Chest CT, axial plane, 120 kVp, kernel STANDARD. Slice 193/225 from the bottom of the scan; thickness 1.25 mm; image width 424 mm.
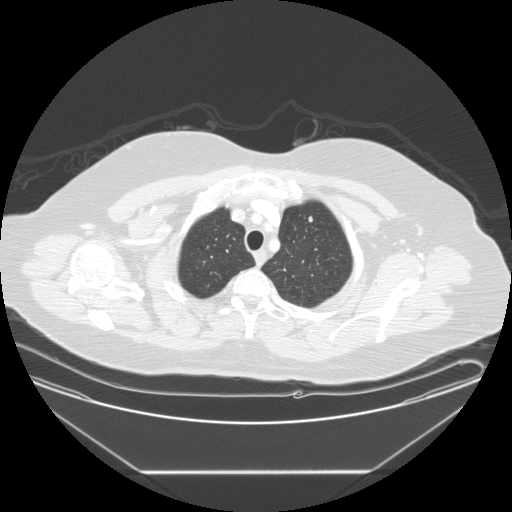
Pulmonary nodule at left=308, top=215, right=313, bottom=223 (box = the union of the readers' outlines on this slice), outlined by all four readers; the four outlines give a longest diameter on this slice between 5.6 and 7.4 mm. Ratings across the readers, for the whole nodule: texture 5/5 (solid), all four readers agreeing; margin from 4/5 to 5/5 (circumscribed) across the four readers; sphericity from 4/5 to 5/5 (round) across the four readers; calcification absent from all four readers; internal structure soft tissue, all four readers agreeing; subtlety 2–5/5 (the readers disagree); malignancy likelihood from 2/5 to 3/5 across the four readers. Scale key (1–5): texture non-solid→solid, margin indistinct→circumscribed, sphericity linear→round, subtlety extremely subtle→obvious, malignancy likelihood highly unlikely→highly suspicious of cancer. Box edges are in pixels from the top-left corner of the image.